Axial chest CT slice 78 of 268 (counted from the lowest slice); tube voltage 120 kVp, convolution kernel BONE; slices 1.25 mm thick, image width 380 mm.
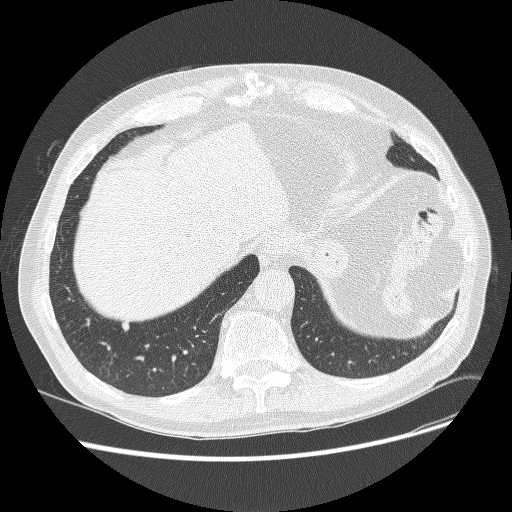
Pulmonary nodule, outlined by all four readers. Box on this slice left=122, top=321, right=131, bottom=331, the union of the readers' outlines on this slice; longest diameter on this slice 6.8–9.1 mm across the four outlines. The readers' ratings, as ranges where they differ, for the whole nodule: texture from 4/5 to 5/5 (solid) across the four readers; margin from 4/5 to 5/5 (circumscribed) across the four readers; sphericity from 3/5 (ovoid) to 4/5 across the four readers; calcification absent, all four readers agreeing; internal structure soft tissue, all four readers agreeing; subtlety rated between 3 and 4 out of 5 by the four readers; malignancy likelihood 2–4/5 (the readers disagree). Scale key (1–5): texture non-solid→solid, margin indistinct→circumscribed, sphericity linear→round, subtlety extremely subtle→obvious, malignancy likelihood highly unlikely→highly suspicious of cancer. Box edges are in pixels from the top-left corner of the image.